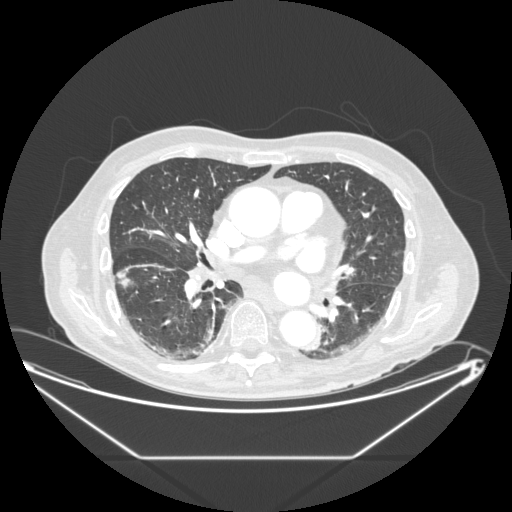
Axial slice 92 of 214 of a chest CT (slice 1 is the lowest), reconstructed with the STANDARD kernel at 120 kVp; 1.25 mm slice thickness and 450 mm image width.
Pulmonary nodule, outlined by all four readers. Box on this slice left=118, top=274, right=132, bottom=293, the union of the readers' outlines on this slice; median longest diameter on this slice 11.8 mm (readers' outlines 9.8–13.4 mm). Median ratings and the readers' spread, for the whole nodule: texture 5/5 (solid) at the median of four readers, spread 4/5 to 5/5 (solid); margin 3.5/5 at the median of four readers, spread 2/5 to 5/5 (circumscribed); median sphericity 4.5/5 (readers ranged 4/5 to 5/5 (round)); calcification absent from all four readers; internal structure soft tissue, all four readers agreeing; subtlety 4/5 at the median of four readers, spread 4–5; median malignancy likelihood 3/5 (readers ranged 3–5). Scale key (1–5): texture non-solid→solid, margin indistinct→circumscribed, sphericity linear→round, subtlety extremely subtle→obvious, malignancy likelihood highly unlikely→highly suspicious of cancer. Box edges are in pixels from the top-left corner of the image.